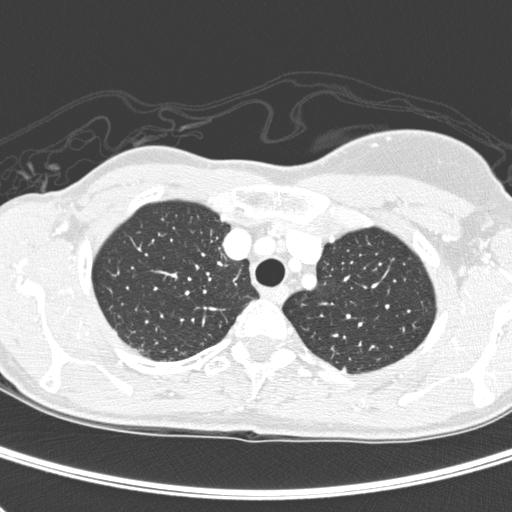
Axial slice 232 of 280 of a chest CT (slice 1 is the lowest), reconstructed with the D kernel at 120 kVp; 1.00 mm slice thickness and 296 mm image width.
Pulmonary nodule outlined by one of the four readers; box left=341, top=366, right=347, bottom=372 (that reader's outline on this slice); longest diameter on this slice 4.2 mm. Ratings by that reader, for the whole nodule: texture 5/5 (solid); margin 5/5 (circumscribed); sphericity 4/5; calcification absent; internal structure soft tissue; subtlety 5/5; malignancy likelihood 3/5. Scale key (1–5): texture non-solid→solid, margin indistinct→circumscribed, sphericity linear→round, subtlety extremely subtle→obvious, malignancy likelihood highly unlikely→highly suspicious of cancer. Box edges are in pixels from the top-left corner of the image.